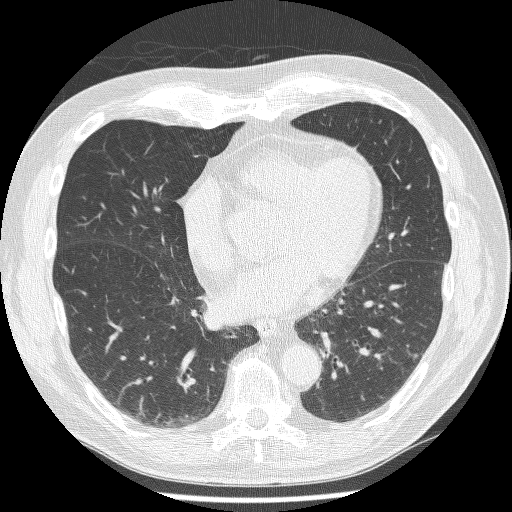
This is axial slice 101 of 244 (slice 1 is the lowest) of a chest CT; the image is 345 mm wide and the slice is 1.25 mm thick. Pulmonary nodule outlined by all four readers; box left=412, top=354, right=418, bottom=362 (the union of the readers' outlines on this slice); longest diameter on this slice 2.4–6.4 mm across the four outlines. Ratings across the readers, for the whole nodule: texture 5/5 (solid), all four readers agreeing; margin from 4/5 to 5/5 (circumscribed) across the four readers; sphericity from 4/5 to 5/5 (round) across the four readers; calcification absent from all four readers; internal structure soft tissue from all four readers; subtlety rated between 3 and 5 out of 5 by the four readers; malignancy likelihood from 2/5 to 4/5 across the four readers. Scale key (1–5): texture non-solid→solid, margin indistinct→circumscribed, sphericity linear→round, subtlety extremely subtle→obvious, malignancy likelihood highly unlikely→highly suspicious of cancer. Box edges are in pixels from the top-left corner of the image.
Acquired at 120 kVp and reconstructed with the BONE kernel.